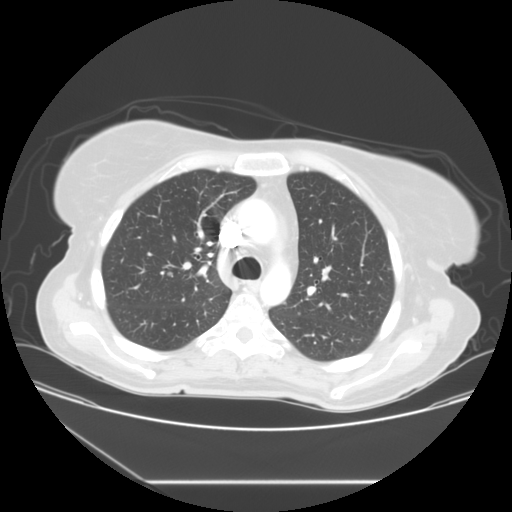
Axial chest CT slice 85 of 117 (counted from the lowest slice); tube voltage 120 kVp, convolution kernel STANDARD; slices 2.50 mm thick, image width 400 mm.
Pulmonary nodule, outlined by one of the four readers. Box on this slice left=168, top=272, right=173, bottom=277, that reader's outline on this slice; longest diameter on this slice 5.0 mm. Ratings by that reader, for the whole nodule: texture 5/5 (solid); margin 5/5 (circumscribed); sphericity 4/5; calcification absent; internal structure soft tissue; subtlety 2/5; malignancy likelihood 3/5. Scale key (1–5): texture non-solid→solid, margin indistinct→circumscribed, sphericity linear→round, subtlety extremely subtle→obvious, malignancy likelihood highly unlikely→highly suspicious of cancer. Box edges are in pixels from the top-left corner of the image.